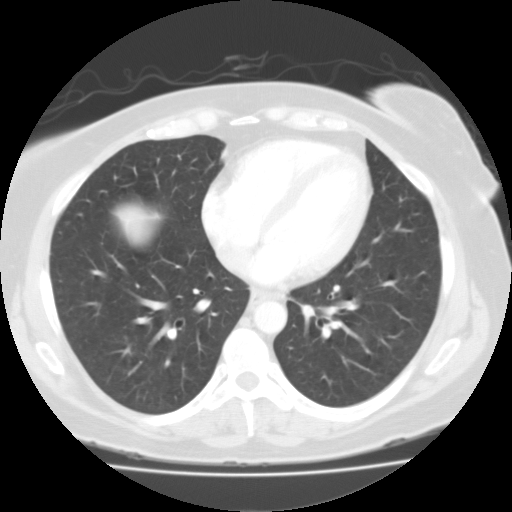
Slice 55/113 of a chest CT, counting up from the lowest; image width 357 mm, slice thickness 3.00 mm. The readers outlined no nodule of 3 mm or more on this slice.
Tube voltage 135 kVp; convolution kernel FC01.